One axial slice (175 of 368, counting up from the lowest) of a chest CT acquired at 120 kVp with the B70f kernel; the image is 319 mm wide and the slice is 2.00 mm thick.
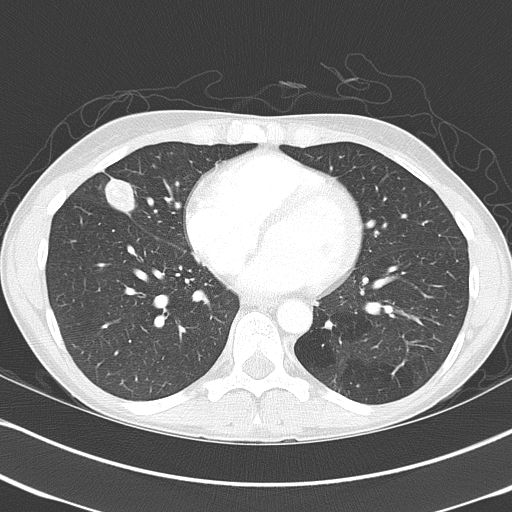
Pulmonary nodule outlined by all four readers; box left=103, top=172, right=136, bottom=219 (the union of the readers' outlines on this slice); the four outlines give a longest diameter on this slice between 23.2 and 34.4 mm. Ratings across the readers, for the whole nodule: texture 5/5 (solid), all four readers agreeing; margin from 2/5 to 5/5 (circumscribed) across the four readers; sphericity from 2/5 to 3/5 (ovoid) across the four readers; calcification split among the readers: laminated calcification (one), absent (one), popcorn calcification (one), non-central calcification (one); internal structure soft tissue from all four readers; subtlety 5/5 from all four readers; malignancy likelihood from 1/5 to 5/5 across the four readers. Scale key (1–5): texture non-solid→solid, margin indistinct→circumscribed, sphericity linear→round, subtlety extremely subtle→obvious, malignancy likelihood highly unlikely→highly suspicious of cancer. Box edges are in pixels from the top-left corner of the image.